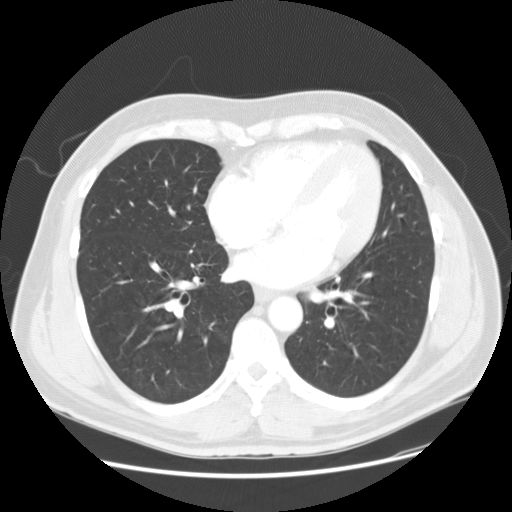
Axial chest CT slice 65 of 143 (counted from the lowest slice); 2.50 mm thick, image width 380 mm. No nodule of 3 mm or larger was outlined by any of the four readers on this slice.
Scan settings: 120 kVp, STANDARD reconstruction kernel.